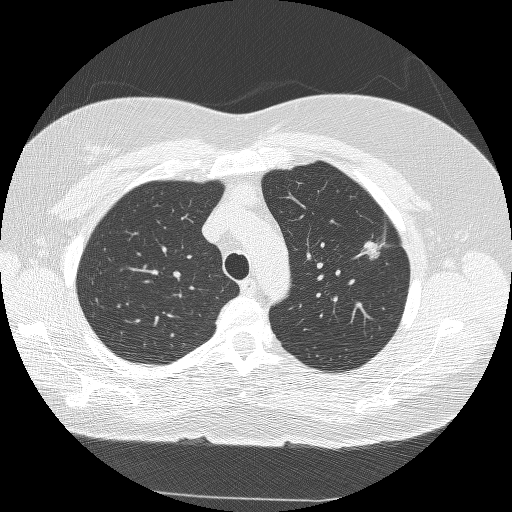
Axial slice 197 of 245 of a chest CT (slice 1 is the lowest), reconstructed with the BONE kernel at 120 kVp; 1.25 mm slice thickness and 340 mm image width.
Pulmonary nodule at left=362, top=240, right=386, bottom=260 (box = the union of the readers' outlines on this slice), outlined by all four readers; longest diameter on this slice 15.4 mm on average over the four outlines (12.6–17.5 mm). Ratings, by the readers' most common answer with dissent counted, for the whole nodule: most readers (three of four) put texture at 5/5 (solid), others 4/5 (one); margin split among the readers: 3/5 (two), 4/5 (two); sphericity 3/5 (ovoid) by two of four readers; the rest gave 4/5 (one), 5/5 (round) (one); calcification absent from all four readers; internal structure soft tissue from all four readers; subtlety 5/5 from all four readers; malignancy likelihood 5/5, all four readers agreeing. Scale key (1–5): texture non-solid→solid, margin indistinct→circumscribed, sphericity linear→round, subtlety extremely subtle→obvious, malignancy likelihood highly unlikely→highly suspicious of cancer. Box edges are in pixels from the top-left corner of the image.